Axial slice 102 of 133 of a chest CT (slice 1 is the lowest), reconstructed with the STANDARD kernel at 120 kVp; 2.50 mm slice thickness and 400 mm image width.
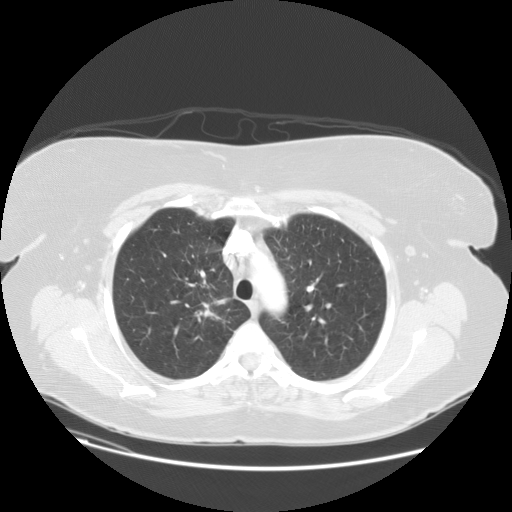
Pulmonary nodule, outlined by all four readers, one of them on this slice. Box on this slice left=195, top=302, right=221, bottom=322, the one reader's outline on this slice; longest diameter on this slice 21.3 mm. Ratings, by the readers' most common answer with dissent counted, for the whole nodule: texture 5/5 (solid) by two of four readers; the rest gave 3/5 (part-solid) (one), 4/5 (one); margin 3/5 by three of four readers; the rest gave 1/5 (indistinct) (one); sphericity 3/5 (ovoid) by two of four readers; the rest gave 2/5 (one), 4/5 (one); calcification absent, all four readers agreeing; internal structure soft tissue from all four readers; subtlety 5/5 from all four readers; malignancy likelihood 5/5 by three of four readers; the rest gave 3/5 (one). Scale key (1–5): texture non-solid→solid, margin indistinct→circumscribed, sphericity linear→round, subtlety extremely subtle→obvious, malignancy likelihood highly unlikely→highly suspicious of cancer. Box edges are in pixels from the top-left corner of the image.